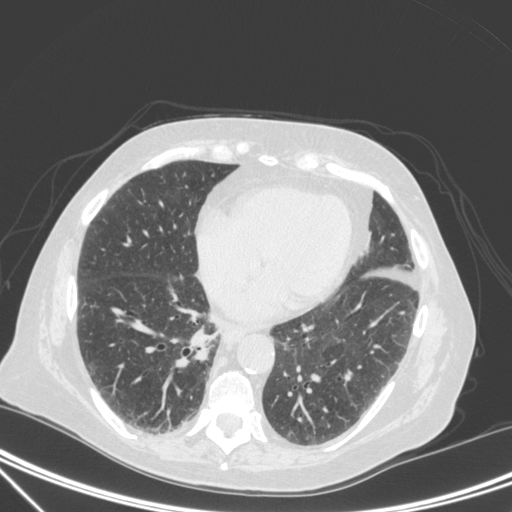
Axial chest CT slice 114 of 350 (counted from the lowest slice); 1.50 mm thick, image width 371 mm. Pulmonary nodule outlined by one of the four readers; box left=197, top=344, right=207, bottom=359 (that reader's outline on this slice); longest diameter on this slice 11.2 mm. That reader's ratings, for the whole nodule: texture 5/5 (solid); margin 3/5; sphericity 3/5 (ovoid); calcification absent; internal structure soft tissue; subtlety 5/5; malignancy likelihood 4/5. Scale key (1–5): texture non-solid→solid, margin indistinct→circumscribed, sphericity linear→round, subtlety extremely subtle→obvious, malignancy likelihood highly unlikely→highly suspicious of cancer. Box edges are in pixels from the top-left corner of the image.
Acquired at 120 kVp and reconstructed with the C kernel.